Axial slice 116 of 535 of a chest CT (slice 1 is the lowest), reconstructed with the STANDARD kernel at 120 kVp; 1.25 mm slice thickness and 340 mm image width.
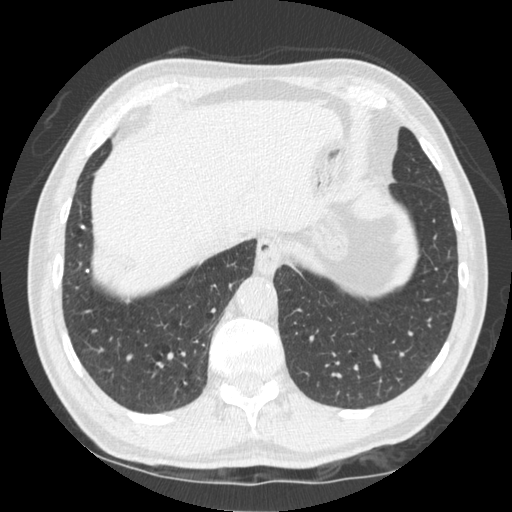
Pulmonary nodule outlined by one of the four readers; box left=80, top=226, right=84, bottom=230 (that reader's outline on this slice); longest diameter on this slice 3.8 mm. Ratings by that reader, for the whole nodule: texture 5/5 (solid); margin 5/5 (circumscribed); sphericity 5/5 (round); calcification solid calcification; internal structure soft tissue; subtlety 5/5; malignancy likelihood 1/5. Scale key (1–5): texture non-solid→solid, margin indistinct→circumscribed, sphericity linear→round, subtlety extremely subtle→obvious, malignancy likelihood highly unlikely→highly suspicious of cancer. Box edges are in pixels from the top-left corner of the image.